Chest CT, axial plane, 130 kVp, kernel B31s. Slice 56/104 from the bottom of the scan; thickness 3.00 mm; image width 272 mm.
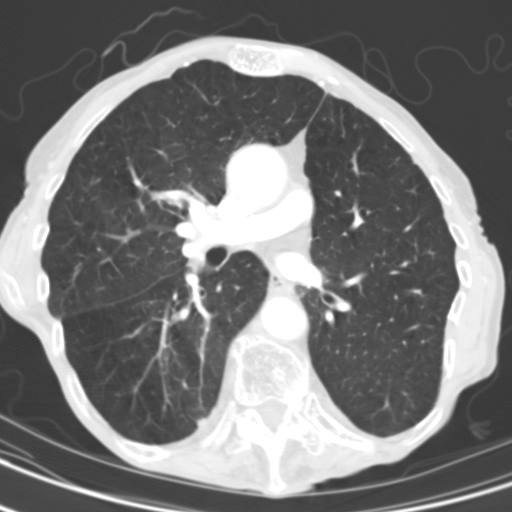
Pulmonary nodule, outlined by all four readers, three of them on this slice. Box on this slice left=197, top=417, right=206, bottom=426, the union of the readers' outlines on this slice; longest diameter on this slice 5.4 mm on average over the three outlines (4.6–6.4 mm). The readers' prevailing ratings and who disagreed, for the whole nodule: texture split among the readers: 3/5 (part-solid) (two), 5/5 (solid) (two); margin split among the readers: 2/5 (one), 3/5 (one), 4/5 (one), 5/5 (circumscribed) (one); sphericity 3/5 (ovoid) by two of four readers; the rest gave 2/5 (one), 5/5 (round) (one); calcification absent from all four readers; internal structure soft tissue, all four readers agreeing; most readers (three of four) put subtlety at 3/5, others 5/5 (one); malignancy likelihood split among the readers: 2/5 (two), 3/5 (two). Scale key (1–5): texture non-solid→solid, margin indistinct→circumscribed, sphericity linear→round, subtlety extremely subtle→obvious, malignancy likelihood highly unlikely→highly suspicious of cancer. Box edges are in pixels from the top-left corner of the image.